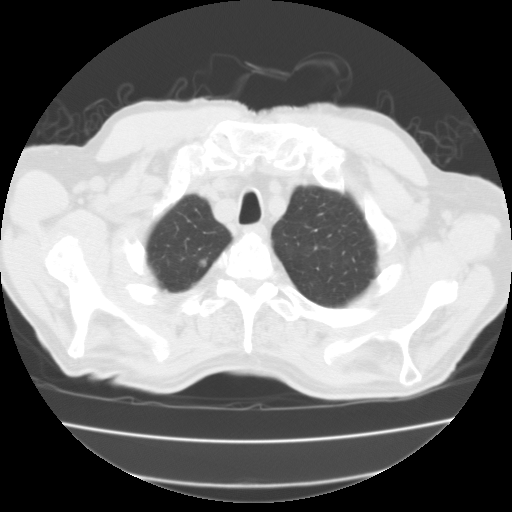
One axial slice (87 of 111, counting up from the lowest) of a chest CT acquired at 135 kVp with the FC01 kernel; the image is 366 mm wide and the slice is 3.00 mm thick.
Pulmonary nodule at left=199, top=258, right=207, bottom=267 (box = the union of the readers' outlines on this slice), outlined by all four readers; longest diameter on this slice 4.2–7.7 mm across the four outlines. The readers' ratings, as ranges where they differ, for the whole nodule: texture 5/5 (solid), all four readers agreeing; margin 5/5 (circumscribed), all four readers agreeing; sphericity from 4/5 to 5/5 (round) across the four readers; calcification absent from all four readers; internal structure soft tissue, all four readers agreeing; subtlety from 3/5 to 5/5 across the four readers; malignancy likelihood rated between 2 and 4 out of 5 by the four readers. Scale key (1–5): texture non-solid→solid, margin indistinct→circumscribed, sphericity linear→round, subtlety extremely subtle→obvious, malignancy likelihood highly unlikely→highly suspicious of cancer. Box edges are in pixels from the top-left corner of the image.